Axial chest CT slice 268 of 375 (counted from the lowest slice); tube voltage 120 kVp, convolution kernel STANDARD; slices 1.25 mm thick, image width 320 mm.
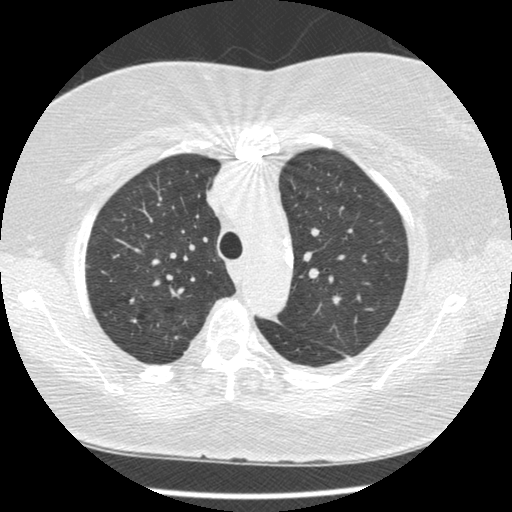
Pulmonary nodule outlined by two of the four readers, one of them on this slice; box left=173, top=336, right=178, bottom=340 (the one reader's outline on this slice); longest diameter on this slice 3.6 mm. The readers' ratings, as ranges where they differ, for the whole nodule: texture 5/5 (solid) from both readers; margin 5/5 (circumscribed), both readers agreeing; sphericity from 3/5 (ovoid) to 4/5 across the two readers; calcification split among the readers: solid calcification (one), absent (one); internal structure soft tissue, both readers agreeing; subtlety rated between 4 and 5 out of 5 by the two readers; malignancy likelihood from 1/5 to 3/5 across the two readers. Scale key (1–5): texture non-solid→solid, margin indistinct→circumscribed, sphericity linear→round, subtlety extremely subtle→obvious, malignancy likelihood highly unlikely→highly suspicious of cancer. Box edges are in pixels from the top-left corner of the image.